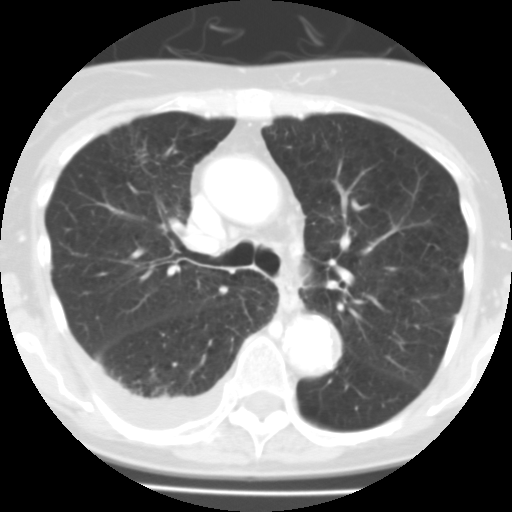
Axial chest CT slice 65 of 100 (counted from the lowest slice); 3.00 mm thick, image width 276 mm. Pulmonary nodule at left=134, top=140, right=148, bottom=172 (box = the one reader's outline on this slice), outlined by all four readers, one of them on this slice; longest diameter on this slice 17.3 mm. Ratings, by the readers' most common answer with dissent counted, for the whole nodule: texture 4/5 by three of four readers; the rest gave 5/5 (solid) (one); margin 4/5 by two of four readers; the rest gave 1/5 (indistinct) (one), 2/5 (one); sphericity 3/5 (ovoid) by two of four readers; the rest gave 4/5 (one), 5/5 (round) (one); calcification absent, all four readers agreeing; internal structure soft tissue from all four readers; subtlety 5/5, all four readers agreeing; malignancy likelihood split among the readers: 4/5 (two), 5/5 (two). Scale key (1–5): texture non-solid→solid, margin indistinct→circumscribed, sphericity linear→round, subtlety extremely subtle→obvious, malignancy likelihood highly unlikely→highly suspicious of cancer. Box edges are in pixels from the top-left corner of the image.
Scan settings: 135 kVp, FC01 reconstruction kernel.